Chest CT, axial plane, 135 kVp, kernel FC01. Slice 79/127 from the bottom of the scan; thickness 3.00 mm; image width 384 mm.
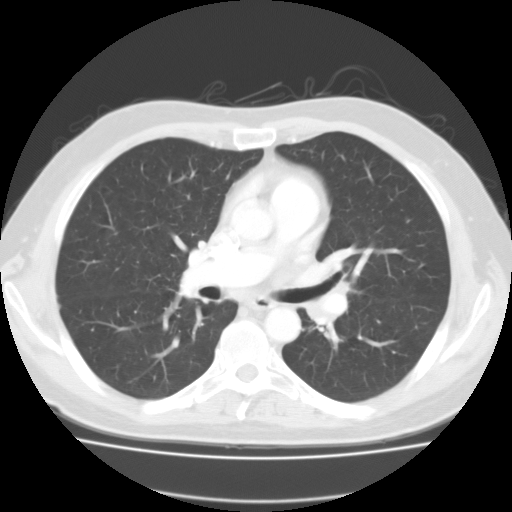
The readers outlined no nodule of 3 mm or more on this slice.